Axial slice 152 of 350 of a chest CT (slice 1 is the lowest), reconstructed with the C kernel at 120 kVp; 1.50 mm slice thickness and 371 mm image width.
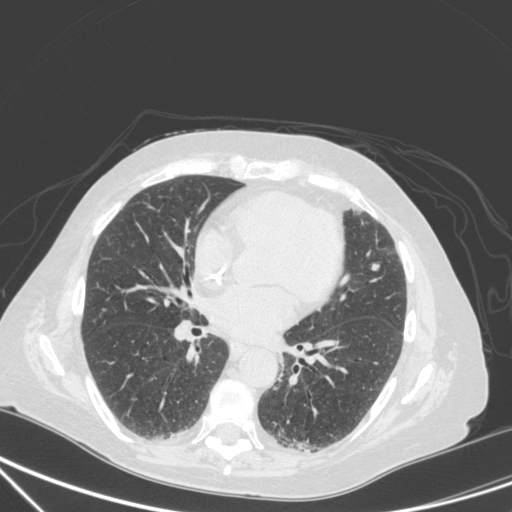
Pulmonary nodule at left=370, top=263, right=380, bottom=271 (box = the union of the readers' outlines on this slice), outlined by all four readers; longest diameter on this slice 7.0 mm on average over the four outlines (5.8–7.8 mm). The readers' prevailing ratings and who disagreed, for the whole nodule: most readers (three of four) put texture at 5/5 (solid), others 4/5 (one); margin 4/5 by three of four readers; the rest gave 5/5 (circumscribed) (one); sphericity split among the readers: 3/5 (ovoid) (two), 4/5 (two); calcification absent from all four readers; internal structure soft tissue, all four readers agreeing; subtlety 5/5 from all four readers; malignancy likelihood 2/5 by two of four readers; the rest gave 4/5 (one), 5/5 (one). Scale key (1–5): texture non-solid→solid, margin indistinct→circumscribed, sphericity linear→round, subtlety extremely subtle→obvious, malignancy likelihood highly unlikely→highly suspicious of cancer. Box edges are in pixels from the top-left corner of the image.